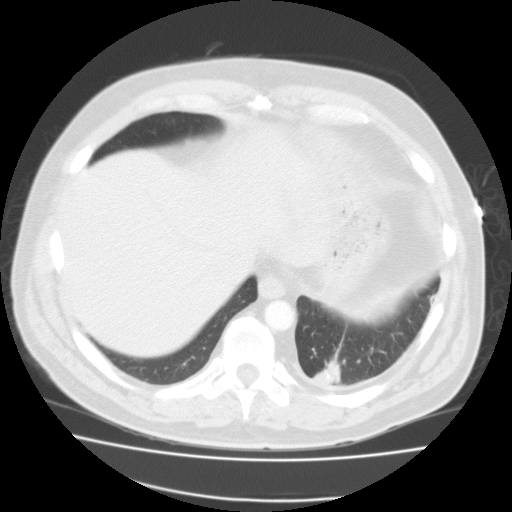
One axial slice (40 of 115, counting up from the lowest) of a chest CT acquired at 135 kVp with the FC01 kernel; the image is 400 mm wide and the slice is 3.00 mm thick.
Pulmonary nodule, outlined by all four readers. Box on this slice left=312, top=358, right=343, bottom=385, the union of the readers' outlines on this slice; median longest diameter on this slice 23.1 mm (readers' outlines 22.1–25.2 mm). Median ratings and the readers' spread, for the whole nodule: texture 5/5 (solid) at the median of four readers, spread 4/5 to 5/5 (solid); median margin 4/5 (readers ranged 2/5 to 4/5); sphericity 3.5/5 at the median of four readers, spread 2/5 to 4/5; calcification split among the readers: non-central calcification (two), absent (two); internal structure soft tissue from all four readers; subtlety 5/5, all four readers agreeing; median malignancy likelihood 3/5 (readers ranged 2–5). Scale key (1–5): texture non-solid→solid, margin indistinct→circumscribed, sphericity linear→round, subtlety extremely subtle→obvious, malignancy likelihood highly unlikely→highly suspicious of cancer. Box edges are in pixels from the top-left corner of the image.